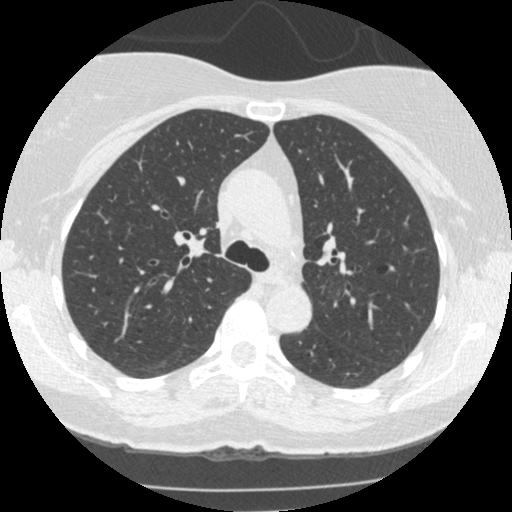
One axial slice (322 of 481, counting up from the lowest) of a chest CT acquired at 120 kVp with the STANDARD kernel; the image is 300 mm wide and the slice is 1.25 mm thick.
This slice carries no reader outline of a nodule 3 mm or larger.